Axial slice 51 of 421 of a chest CT (slice 1 is the lowest), reconstructed with the STANDARD kernel at 120 kVp; 1.25 mm slice thickness and 360 mm image width.
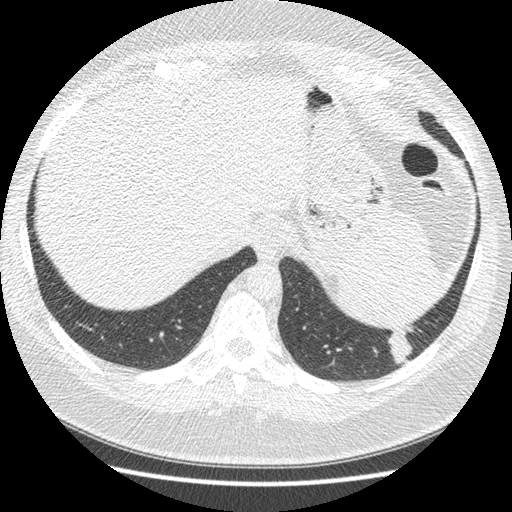
Pulmonary nodule outlined four times (the source holds four more outlines, not used); box left=387, top=324, right=414, bottom=365 (the union of the readers' outlines on this slice); median longest diameter on this slice 28.6 mm (readers' outlines 23.7–29.6 mm). Ratings, median across the readers with their spread, for the whole nodule: texture 5/5 (solid) at the median of four readers, spread 4/5 to 5/5 (solid); margin 4/5 at the median of four readers, spread 3/5 to 4/5; sphericity 2.5/5 at the median of four readers, spread 2/5 to 4/5; calcification absent from all four readers; internal structure soft tissue, all four readers agreeing; median subtlety 5/5 (readers ranged 4–5); malignancy likelihood 3.5/5 at the median of four readers, spread 2–5. Scale key (1–5): texture non-solid→solid, margin indistinct→circumscribed, sphericity linear→round, subtlety extremely subtle→obvious, malignancy likelihood highly unlikely→highly suspicious of cancer. Box edges are in pixels from the top-left corner of the image.